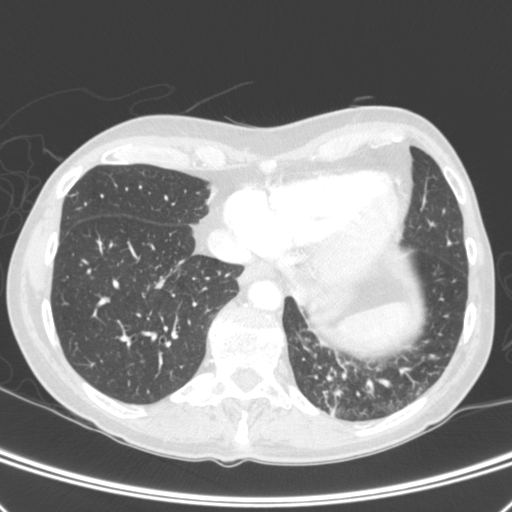
Chest CT, axial plane, 120 kVp, kernel C. Slice 101/392 from the bottom of the scan; thickness 1.50 mm; image width 327 mm.
Pulmonary nodule, outlined by three of the four readers. Box on this slice left=155, top=277, right=165, bottom=289, the union of the readers' outlines on this slice; median longest diameter on this slice 9.0 mm (readers' outlines 8.0–9.5 mm). Median ratings and the readers' spread, for the whole nodule: texture 5/5 (solid) from all three readers; median margin 5/5 (circumscribed) (readers ranged 3/5 to 5/5 (circumscribed)); sphericity 3/5 (ovoid), all three readers agreeing; calcification absent from all three readers; internal structure soft tissue, all three readers agreeing; median subtlety 4/5 (readers ranged 4–5); median malignancy likelihood 2/5 (readers ranged 2–4). Scale key (1–5): texture non-solid→solid, margin indistinct→circumscribed, sphericity linear→round, subtlety extremely subtle→obvious, malignancy likelihood highly unlikely→highly suspicious of cancer. Box edges are in pixels from the top-left corner of the image.